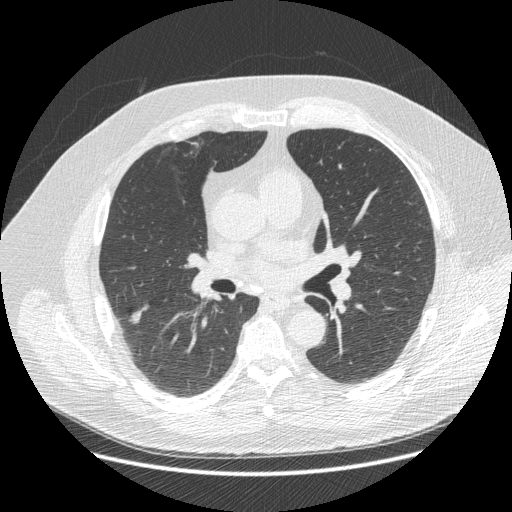
Slice 279/477 of a chest CT, counting up from the lowest; image width 400 mm, slice thickness 1.25 mm. Pulmonary nodule outlined by all four readers; box left=129, top=304, right=150, bottom=323 (the union of the readers' outlines on this slice); longest diameter on this slice 14.8 mm on average over the four outlines (10.2–19.4 mm). The readers' prevailing ratings and who disagreed, for the whole nodule: texture 4/5 by two of four readers; the rest gave 1/5 (non-solid) (one), 5/5 (solid) (one); margin split among the readers: 2/5 (one), 3/5 (one), 4/5 (one), 5/5 (circumscribed) (one); sphericity 2/5 by two of four readers; the rest gave 3/5 (ovoid) (one), 4/5 (one); calcification absent, all four readers agreeing; internal structure soft tissue from all four readers; subtlety 5/5 by two of four readers; the rest gave 3/5 (one), 4/5 (one); malignancy likelihood 4/5 by two of four readers; the rest gave 2/5 (one), 3/5 (one). Scale key (1–5): texture non-solid→solid, margin indistinct→circumscribed, sphericity linear→round, subtlety extremely subtle→obvious, malignancy likelihood highly unlikely→highly suspicious of cancer. Box edges are in pixels from the top-left corner of the image.
Scan settings: 120 kVp, STANDARD reconstruction kernel.